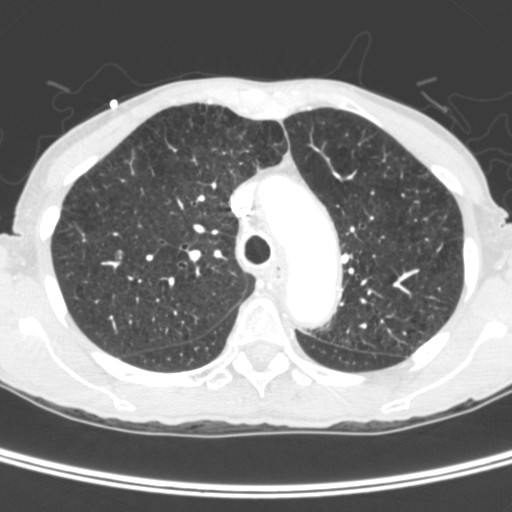
One axial slice (279 of 400, counting up from the lowest) of a chest CT acquired at 120 kVp with the C kernel; the image is 270 mm wide and the slice is 1.50 mm thick.
Pulmonary nodule outlined by one of the four readers; box left=115, top=252, right=122, bottom=258 (that reader's outline on this slice); longest diameter on this slice 4.5 mm. Ratings by that reader, for the whole nodule: texture 5/5 (solid); margin 4/5; sphericity 4/5; calcification absent; internal structure soft tissue; subtlety 4/5; malignancy likelihood 3/5. Scale key (1–5): texture non-solid→solid, margin indistinct→circumscribed, sphericity linear→round, subtlety extremely subtle→obvious, malignancy likelihood highly unlikely→highly suspicious of cancer. Box edges are in pixels from the top-left corner of the image.